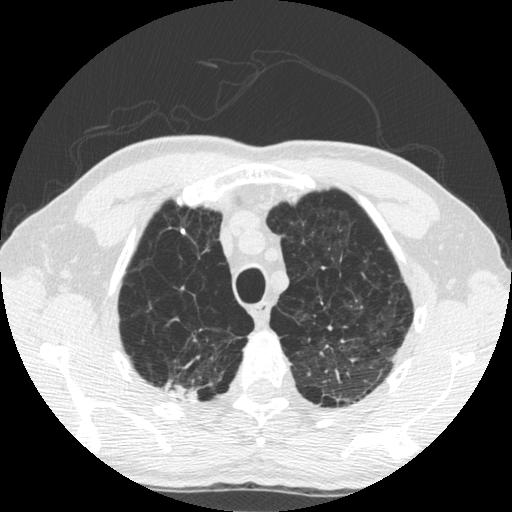
Axial chest CT slice 426 of 535 (counted from the lowest slice); tube voltage 120 kVp, convolution kernel STANDARD; slices 1.25 mm thick, image width 340 mm.
Pulmonary nodule outlined by two of the four readers; box left=180, top=228, right=186, bottom=235 (the union of the readers' outlines on this slice); median longest diameter on this slice 4.5 mm (readers' outlines 4.3–4.8 mm). Median ratings and the readers' spread, for the whole nodule: texture 5/5 (solid) from both readers; margin 5/5 (circumscribed), both readers agreeing; median sphericity 4.5/5 (readers ranged 4/5 to 5/5 (round)); calcification solid calcification from both readers; internal structure soft tissue from both readers; subtlety 3/5 at the median of two readers, spread 2–4; malignancy likelihood 1/5, both readers agreeing. Scale key (1–5): texture non-solid→solid, margin indistinct→circumscribed, sphericity linear→round, subtlety extremely subtle→obvious, malignancy likelihood highly unlikely→highly suspicious of cancer. Box edges are in pixels from the top-left corner of the image.